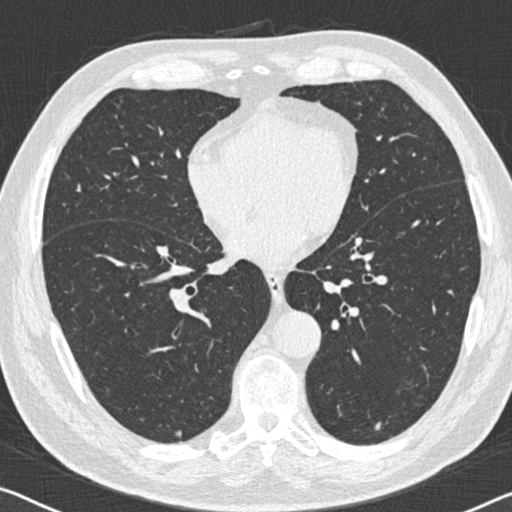
Chest CT, axial plane, 120 kVp, kernel B30f. Slice 260/536 from the bottom of the scan; thickness 0.75 mm; image width 336 mm.
Two pulmonary nodules are outlined on this slice; from the image's left to its right: (1) Pulmonary nodule, outlined by three of the four readers. Box on this slice left=175, top=430, right=183, bottom=438, the union of the readers' outlines on this slice; the three outlines give a longest diameter on this slice between 2.4 and 5.4 mm. The readers' ratings, as ranges where they differ, for the whole nodule: texture 5/5 (solid), all three readers agreeing; margin from 3/5 to 4/5 across the three readers; sphericity from 3/5 (ovoid) to 4/5 across the three readers; calcification: absent (two), non-central calcification (one); internal structure soft tissue from all three readers; subtlety from 3/5 to 5/5 across the three readers; malignancy likelihood 2–3/5 (the readers disagree). (2) Pulmonary nodule outlined by three of the four readers; box left=374, top=421, right=382, bottom=431 (the union of the readers' outlines on this slice); median longest diameter on this slice 6.6 mm (readers' outlines 5.3–7.7 mm). Median ratings and the readers' spread, for the whole nodule: texture 5/5 (solid) from all three readers; margin 3/5 at the median of three readers, spread 2/5 to 3/5; sphericity 2/5 at the median of three readers, spread 1/5 (linear) to 3/5 (ovoid); calcification absent from all three readers; internal structure soft tissue from all three readers; median subtlety 3/5 (readers ranged 2–5); median malignancy likelihood 3/5 (readers ranged 1–3). Scale key (1–5): texture non-solid→solid, margin indistinct→circumscribed, sphericity linear→round, subtlety extremely subtle→obvious, malignancy likelihood highly unlikely→highly suspicious of cancer. Box edges are in pixels from the top-left corner of the image.